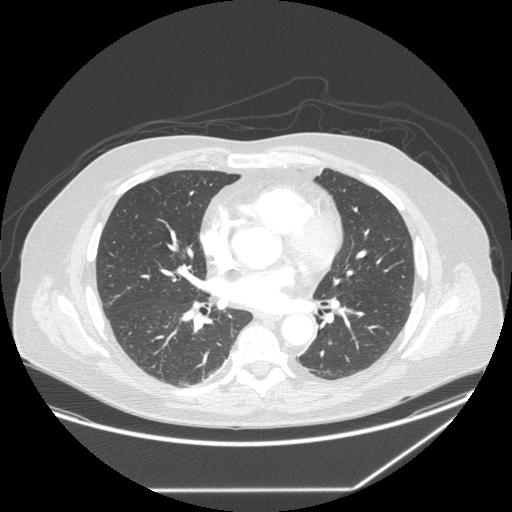
Axial chest CT slice 132 of 258 (counted from the lowest slice); tube voltage 120 kVp, convolution kernel STANDARD; slices 1.25 mm thick, image width 440 mm.
Pulmonary nodule outlined by three of the four readers; box left=328, top=342, right=332, bottom=345 (the union of the readers' outlines on this slice); median longest diameter on this slice 3.6 mm (readers' outlines 3.6–3.8 mm). Ratings, median across the readers with their spread, for the whole nodule: texture 5/5 (solid), all three readers agreeing; margin 5/5 (circumscribed), all three readers agreeing; sphericity 5/5 (round), all three readers agreeing; calcification absent from all three readers; internal structure soft tissue, all three readers agreeing; median subtlety 3/5 (readers ranged 2–4); malignancy likelihood 3/5 at the median of three readers, spread 2–3. Scale key (1–5): texture non-solid→solid, margin indistinct→circumscribed, sphericity linear→round, subtlety extremely subtle→obvious, malignancy likelihood highly unlikely→highly suspicious of cancer. Box edges are in pixels from the top-left corner of the image.